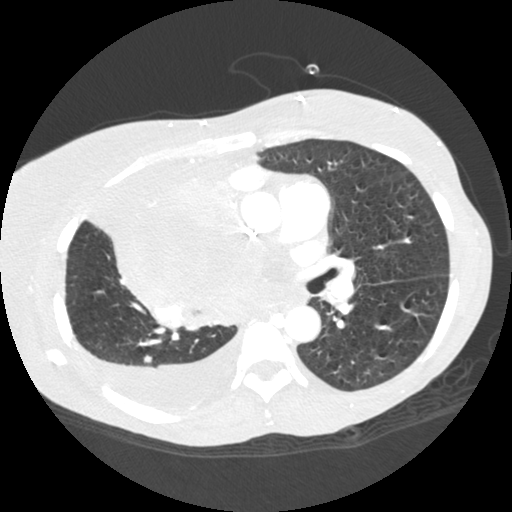
Chest CT, axial plane, 120 kVp, kernel STANDARD. Slice 131/238 from the bottom of the scan; thickness 1.25 mm; image width 320 mm.
Pulmonary nodule outlined by all four readers; box left=144, top=355, right=153, bottom=364 (the union of the readers' outlines on this slice); longest diameter on this slice 5.9–7.1 mm across the four outlines. Ratings across the readers, for the whole nodule: texture 5/5 (solid) from all four readers; margin from 4/5 to 5/5 (circumscribed) across the four readers; sphericity from 3/5 (ovoid) to 5/5 (round) across the four readers; calcification absent, all four readers agreeing; internal structure soft tissue, all four readers agreeing; subtlety from 3/5 to 5/5 across the four readers; malignancy likelihood from 2/5 to 3/5 across the four readers. Scale key (1–5): texture non-solid→solid, margin indistinct→circumscribed, sphericity linear→round, subtlety extremely subtle→obvious, malignancy likelihood highly unlikely→highly suspicious of cancer. Box edges are in pixels from the top-left corner of the image.